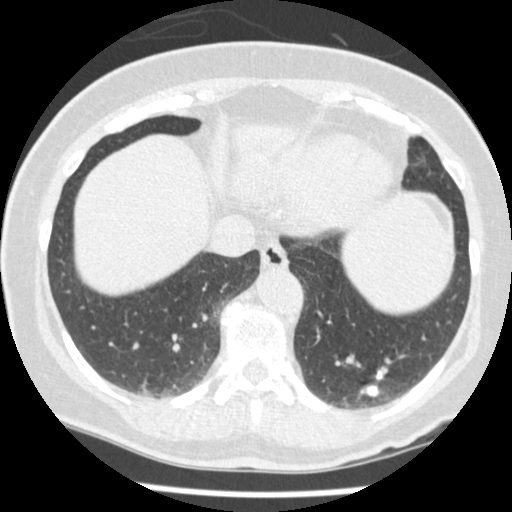
This is axial slice 130 of 465 (slice 1 is the lowest) of a chest CT; the image is 300 mm wide and the slice is 1.25 mm thick. Pulmonary nodule outlined by all four readers; box left=360, top=370, right=383, bottom=398 (the union of the readers' outlines on this slice); the four outlines give a longest diameter on this slice between 7.1 and 17.9 mm. The readers' ratings, as ranges where they differ, for the whole nodule: texture 5/5 (solid), all four readers agreeing; margin from 3/5 to 5/5 (circumscribed) across the four readers; sphericity from 3/5 (ovoid) to 4/5 across the four readers; calcification: absent (two), solid calcification (one), central calcification (one); internal structure soft tissue from all four readers; subtlety 5/5 from all four readers; malignancy likelihood from 1/5 to 5/5 across the four readers. Scale key (1–5): texture non-solid→solid, margin indistinct→circumscribed, sphericity linear→round, subtlety extremely subtle→obvious, malignancy likelihood highly unlikely→highly suspicious of cancer. Box edges are in pixels from the top-left corner of the image.
Acquired at 120 kVp and reconstructed with the STANDARD kernel.